Axial slice 56 of 251 of a chest CT (slice 1 is the lowest), reconstructed with the STANDARD kernel at 120 kVp; 1.25 mm slice thickness and 414 mm image width.
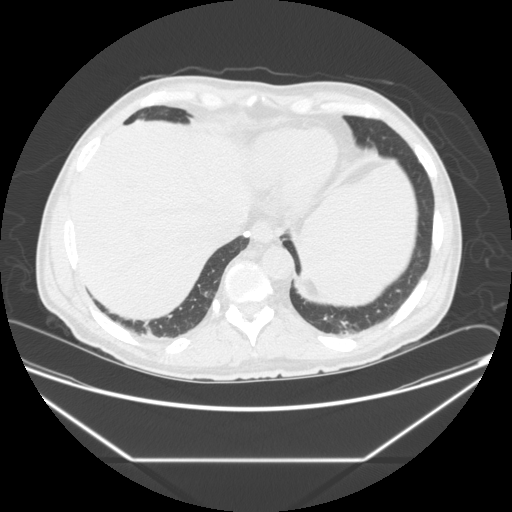
Pulmonary nodule at left=244, top=231, right=250, bottom=238 (box = that reader's outline on this slice), outlined by one of the four readers; longest diameter on this slice 6.2 mm. Ratings by that reader, for the whole nodule: texture 5/5 (solid); margin 5/5 (circumscribed); sphericity 5/5 (round); calcification solid calcification; internal structure soft tissue; subtlety 5/5; malignancy likelihood 1/5. Scale key (1–5): texture non-solid→solid, margin indistinct→circumscribed, sphericity linear→round, subtlety extremely subtle→obvious, malignancy likelihood highly unlikely→highly suspicious of cancer. Box edges are in pixels from the top-left corner of the image.